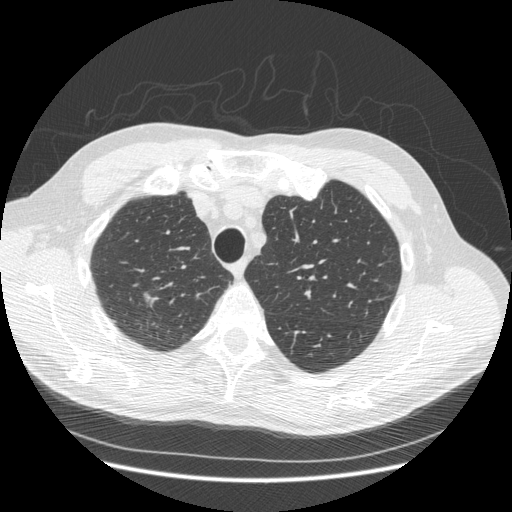
Axial chest CT slice 386 of 493 (counted from the lowest slice); tube voltage 120 kVp, convolution kernel STANDARD; slices 1.25 mm thick, image width 380 mm.
Pulmonary nodule at left=143, top=292, right=154, bottom=306 (box = the union of the readers' outlines on this slice), outlined by three of the four readers; longest diameter on this slice 8.5–10.6 mm across the three outlines. Ratings across the readers, for the whole nodule: texture from 2/5 to 4/5 across the three readers; margin from 3/5 to 4/5 across the three readers; sphericity from 2/5 to 3/5 (ovoid) across the three readers; calcification absent from all three readers; internal structure soft tissue, all three readers agreeing; subtlety from 3/5 to 4/5 across the three readers; malignancy likelihood from 3/5 to 5/5 across the three readers. Scale key (1–5): texture non-solid→solid, margin indistinct→circumscribed, sphericity linear→round, subtlety extremely subtle→obvious, malignancy likelihood highly unlikely→highly suspicious of cancer. Box edges are in pixels from the top-left corner of the image.